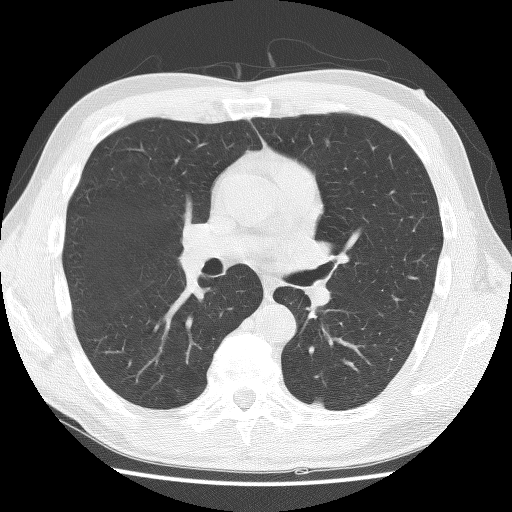
Axial chest CT slice 73 of 132 (counted from the lowest slice); 2.50 mm thick, image width 336 mm. Pulmonary nodule, outlined by one of the four readers. Box on this slice left=310, top=400, right=324, bottom=408, that reader's outline on this slice; longest diameter on this slice 9.8 mm. That reader's ratings, for the whole nodule: texture 4/5; margin 4/5; sphericity 2/5; calcification absent; internal structure soft tissue; subtlety 4/5; malignancy likelihood 2/5. Scale key (1–5): texture non-solid→solid, margin indistinct→circumscribed, sphericity linear→round, subtlety extremely subtle→obvious, malignancy likelihood highly unlikely→highly suspicious of cancer. Box edges are in pixels from the top-left corner of the image.
Scan settings: 140 kVp, BONE reconstruction kernel.